Axial slice 47 of 255 of a chest CT (slice 1 is the lowest), reconstructed with the STANDARD kernel at 120 kVp; 2.50 mm slice thickness and 340 mm image width.
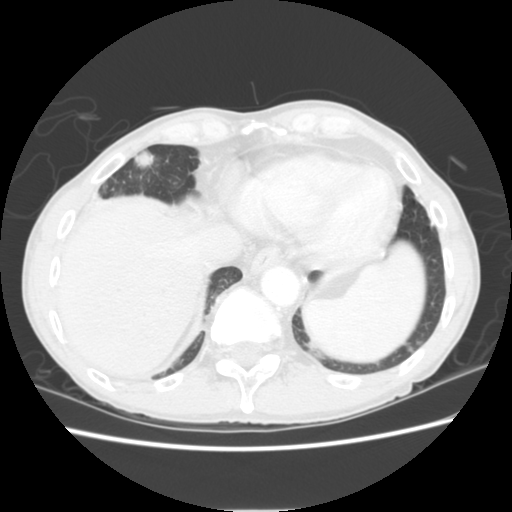
Pulmonary nodule outlined by all four readers; box left=133, top=149, right=155, bottom=168 (the union of the readers' outlines on this slice); the four outlines give a longest diameter on this slice between 12.4 and 15.6 mm. Ratings across the readers, for the whole nodule: texture 5/5 (solid), all four readers agreeing; margin from 4/5 to 5/5 (circumscribed) across the four readers; sphericity from 3/5 (ovoid) to 5/5 (round) across the four readers; calcification absent, all four readers agreeing; internal structure soft tissue, all four readers agreeing; subtlety 5/5, all four readers agreeing; malignancy likelihood 3–5/5 (the readers disagree). Scale key (1–5): texture non-solid→solid, margin indistinct→circumscribed, sphericity linear→round, subtlety extremely subtle→obvious, malignancy likelihood highly unlikely→highly suspicious of cancer. Box edges are in pixels from the top-left corner of the image.